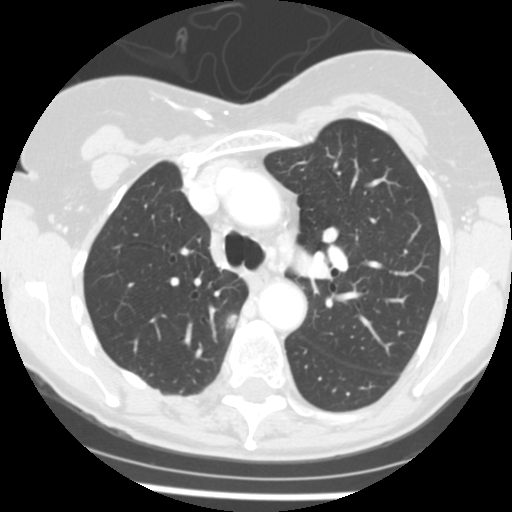
Axial chest CT slice 168 of 245 (counted from the lowest slice); 2.50 mm thick, image width 280 mm. Pulmonary nodule outlined by all four readers; box left=225, top=314, right=237, bottom=328 (the union of the readers' outlines on this slice); longest diameter on this slice 8.2–9.0 mm across the four outlines. The readers' ratings, as ranges where they differ, for the whole nodule: texture 5/5 (solid) from all four readers; margin from 3/5 to 5/5 (circumscribed) across the four readers; sphericity from 2/5 to 5/5 (round) across the four readers; calcification absent, all four readers agreeing; internal structure soft tissue, all four readers agreeing; subtlety rated between 4 and 5 out of 5 by the four readers; malignancy likelihood from 3/5 to 5/5 across the four readers. Scale key (1–5): texture non-solid→solid, margin indistinct→circumscribed, sphericity linear→round, subtlety extremely subtle→obvious, malignancy likelihood highly unlikely→highly suspicious of cancer. Box edges are in pixels from the top-left corner of the image.
Acquired at 120 kVp and reconstructed with the STANDARD kernel.